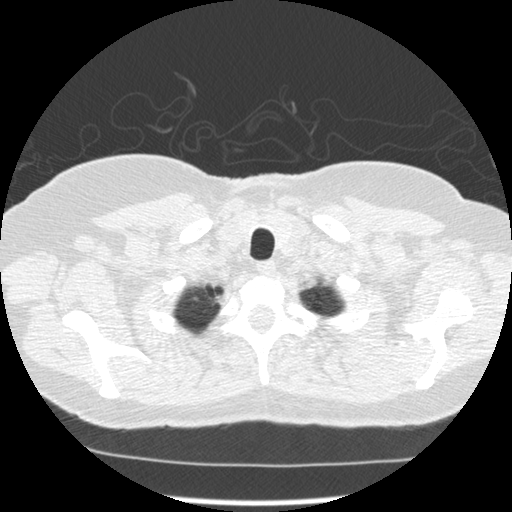
Axial chest CT slice 445 of 490 (counted from the lowest slice); 1.25 mm thick, image width 330 mm. Pulmonary nodule outlined by one of the four readers; box left=192, top=297, right=198, bottom=301 (that reader's outline on this slice); longest diameter on this slice 4.1 mm. Ratings by that reader, for the whole nodule: texture 5/5 (solid); margin 4/5; sphericity 3/5 (ovoid); calcification absent; internal structure soft tissue; subtlety 5/5; malignancy likelihood 2/5. Scale key (1–5): texture non-solid→solid, margin indistinct→circumscribed, sphericity linear→round, subtlety extremely subtle→obvious, malignancy likelihood highly unlikely→highly suspicious of cancer. Box edges are in pixels from the top-left corner of the image.
Scan settings: 120 kVp, STANDARD reconstruction kernel.